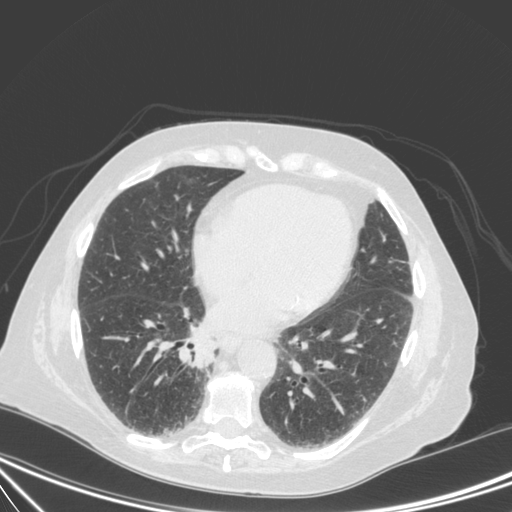
Axial chest CT slice 128 of 350 (counted from the lowest slice); tube voltage 120 kVp, convolution kernel C; slices 1.50 mm thick, image width 371 mm.
Pulmonary nodule outlined by one of the four readers; box left=193, top=337, right=217, bottom=367 (that reader's outline on this slice); longest diameter on this slice 24.7 mm. That reader's ratings, for the whole nodule: texture 5/5 (solid); margin 3/5; sphericity 3/5 (ovoid); calcification absent; internal structure soft tissue; subtlety 5/5; malignancy likelihood 4/5. Scale key (1–5): texture non-solid→solid, margin indistinct→circumscribed, sphericity linear→round, subtlety extremely subtle→obvious, malignancy likelihood highly unlikely→highly suspicious of cancer. Box edges are in pixels from the top-left corner of the image.